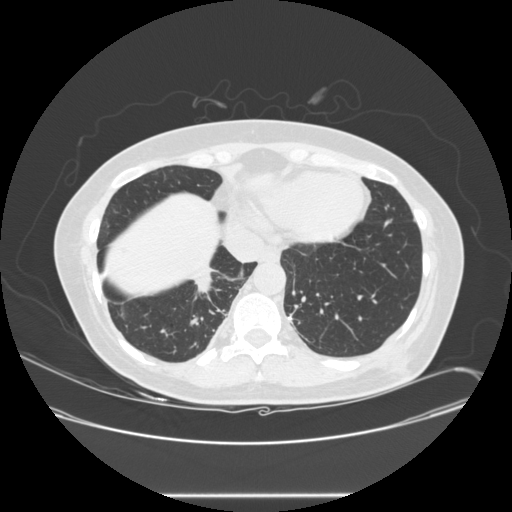
Axial slice 92 of 257 of a chest CT (slice 1 is the lowest), reconstructed with the STANDARD kernel at 120 kVp; 1.25 mm slice thickness and 400 mm image width.
Pulmonary nodule at left=192, top=267, right=213, bottom=295 (box = the union of the readers' outlines on this slice), outlined by all four readers; median longest diameter on this slice 19.8 mm (readers' outlines 19.3–23.0 mm). Ratings, median across the readers with their spread, for the whole nodule: texture 5/5 (solid) from all four readers; median margin 4.5/5 (readers ranged 1/5 (indistinct) to 5/5 (circumscribed)); sphericity 3.5/5 at the median of four readers, spread 3/5 (ovoid) to 4/5; calcification absent, all four readers agreeing; internal structure soft tissue, all four readers agreeing; subtlety 5/5 from all four readers; malignancy likelihood 5/5, all four readers agreeing. Scale key (1–5): texture non-solid→solid, margin indistinct→circumscribed, sphericity linear→round, subtlety extremely subtle→obvious, malignancy likelihood highly unlikely→highly suspicious of cancer. Box edges are in pixels from the top-left corner of the image.